Chest CT, axial plane, 120 kVp, kernel LUNG. Slice 94/150 from the bottom of the scan; thickness 2.50 mm; image width 400 mm.
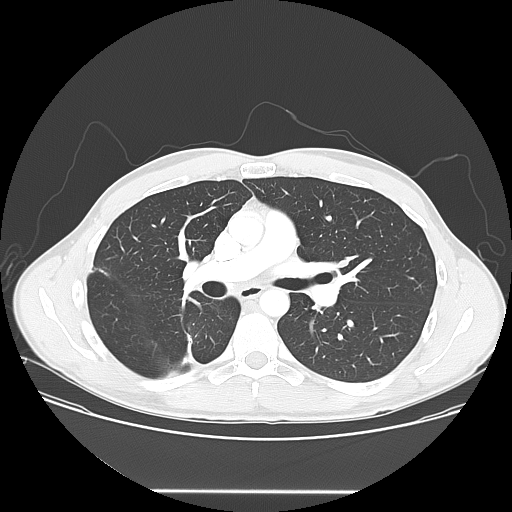
Pulmonary nodule at left=338, top=260, right=348, bottom=268 (box = the one reader's outline on this slice), outlined by two of the four readers, one of them on this slice; longest diameter on this slice 8.7 mm. Ratings across the readers, for the whole nodule: texture 5/5 (solid), both readers agreeing; margin from 4/5 to 5/5 (circumscribed) across the two readers; sphericity from 1/5 (linear) to 5/5 (round) across the two readers; calcification absent, both readers agreeing; internal structure soft tissue, both readers agreeing; subtlety from 3/5 to 4/5 across the two readers; malignancy likelihood 2/5 from both readers. Scale key (1–5): texture non-solid→solid, margin indistinct→circumscribed, sphericity linear→round, subtlety extremely subtle→obvious, malignancy likelihood highly unlikely→highly suspicious of cancer. Box edges are in pixels from the top-left corner of the image.